Axial chest CT slice 74 of 147 (counted from the lowest slice); tube voltage 120 kVp, convolution kernel STANDARD; slices 2.50 mm thick, image width 360 mm.
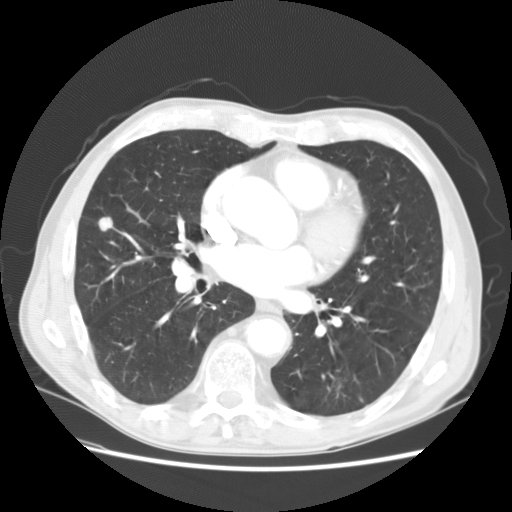
Pulmonary nodule at left=96, top=216, right=113, bottom=232 (box = the union of the readers' outlines on this slice), outlined by all four readers; the four outlines give a longest diameter on this slice between 11.1 and 12.9 mm. The readers' ratings, as ranges where they differ, for the whole nodule: texture from 4/5 to 5/5 (solid) across the four readers; margin from 4/5 to 5/5 (circumscribed) across the four readers; sphericity from 4/5 to 5/5 (round) across the four readers; calcification absent from all four readers; internal structure soft tissue from all four readers; subtlety 3–5/5 (the readers disagree); malignancy likelihood from 2/5 to 4/5 across the four readers. Scale key (1–5): texture non-solid→solid, margin indistinct→circumscribed, sphericity linear→round, subtlety extremely subtle→obvious, malignancy likelihood highly unlikely→highly suspicious of cancer. Box edges are in pixels from the top-left corner of the image.